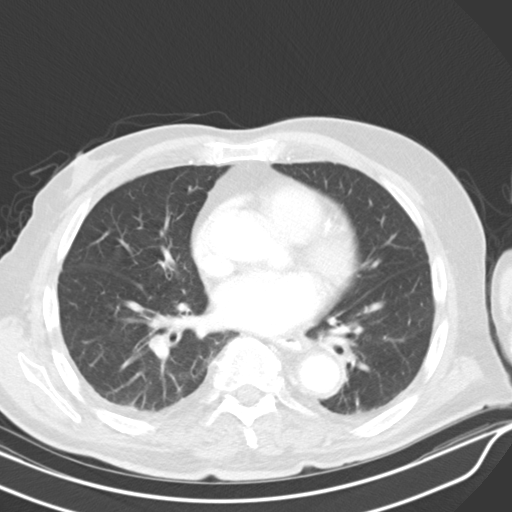
Axial chest CT slice 231 of 319 (counted from the lowest slice); tube voltage 130 kVp, convolution kernel B30s; slices 4.00 mm thick, image width 373 mm.
Pulmonary nodule outlined by one of the four readers; box left=328, top=317, right=336, bottom=326 (that reader's outline on this slice); longest diameter on this slice 6.7 mm. That reader's ratings, for the whole nodule: texture 4/5; margin 2/5; sphericity 2/5; calcification absent; internal structure soft tissue; subtlety 3/5; malignancy likelihood 3/5. Scale key (1–5): texture non-solid→solid, margin indistinct→circumscribed, sphericity linear→round, subtlety extremely subtle→obvious, malignancy likelihood highly unlikely→highly suspicious of cancer. Box edges are in pixels from the top-left corner of the image.